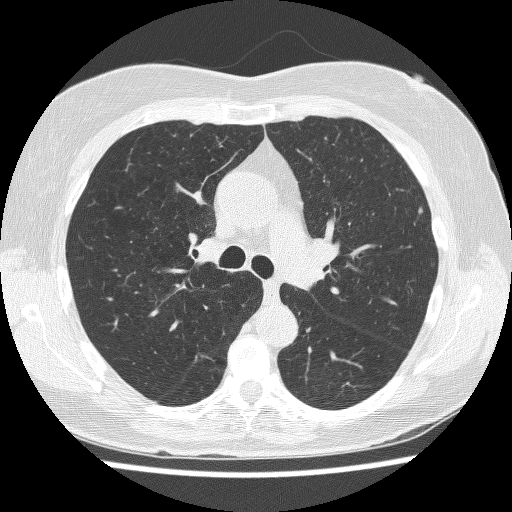
Axial slice 155 of 241 of a chest CT (slice 1 is the lowest), reconstructed with the BONE kernel at 120 kVp; 1.25 mm slice thickness and 312 mm image width.
Pulmonary nodule at left=418, top=206, right=424, bottom=215 (box = that reader's outline on this slice), outlined by one of the four readers; longest diameter on this slice 6.0 mm. That reader's ratings, for the whole nodule: texture 3/5 (part-solid); margin 1/5 (indistinct); sphericity 3/5 (ovoid); calcification absent; internal structure soft tissue; subtlety 3/5; malignancy likelihood 2/5. Scale key (1–5): texture non-solid→solid, margin indistinct→circumscribed, sphericity linear→round, subtlety extremely subtle→obvious, malignancy likelihood highly unlikely→highly suspicious of cancer. Box edges are in pixels from the top-left corner of the image.